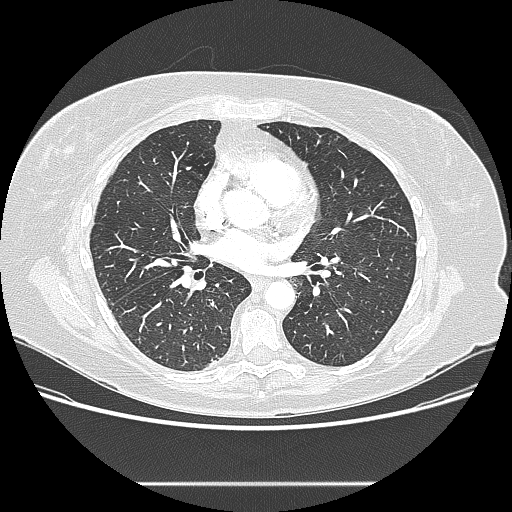
Chest CT, axial plane, 120 kVp, kernel LUNG. Slice 121/238 from the bottom of the scan; thickness 1.25 mm; image width 380 mm.
No nodule 3 mm or larger was outlined here by any reader.